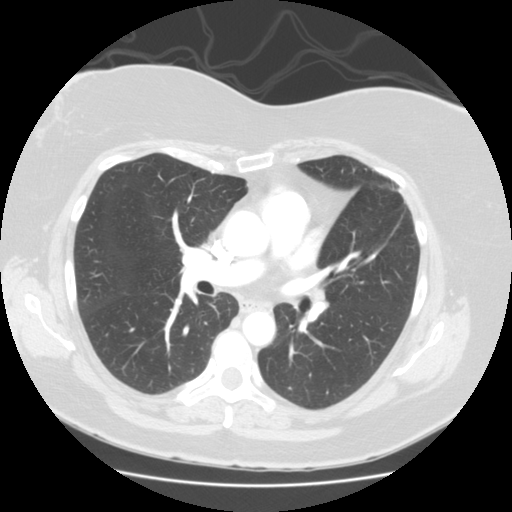
Axial chest CT slice 84 of 127 (counted from the lowest slice); tube voltage 120 kVp, convolution kernel STANDARD; slices 2.50 mm thick, image width 360 mm.
None of the four readers outlined a nodule of 3 mm or more on this slice.